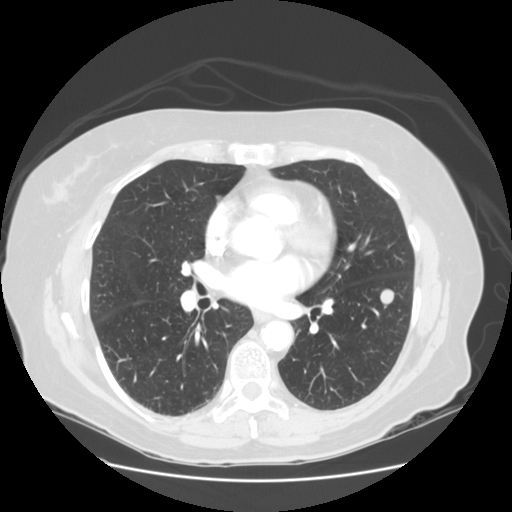
This is axial slice 65 of 128 (slice 1 is the lowest) of a chest CT; the image is 380 mm wide and the slice is 2.50 mm thick. Pulmonary nodule outlined by all four readers; box left=380, top=289, right=394, bottom=305 (the union of the readers' outlines on this slice); longest diameter on this slice 12.3 mm on average over the four outlines (11.7–12.6 mm). The readers' prevailing ratings and who disagreed, for the whole nodule: texture 5/5 (solid) from all four readers; most readers (three of four) put margin at 5/5 (circumscribed), others 4/5 (one); most readers (three of four) put sphericity at 5/5 (round), others 4/5 (one); calcification absent from all four readers; internal structure soft tissue from all four readers; subtlety 5/5 by two of four readers; the rest gave 3/5 (one), 4/5 (one); malignancy likelihood split among the readers: 2/5 (one), 3/5 (one), 4/5 (one), 5/5 (one). Scale key (1–5): texture non-solid→solid, margin indistinct→circumscribed, sphericity linear→round, subtlety extremely subtle→obvious, malignancy likelihood highly unlikely→highly suspicious of cancer. Box edges are in pixels from the top-left corner of the image.
Tube voltage 120 kVp; convolution kernel STANDARD.